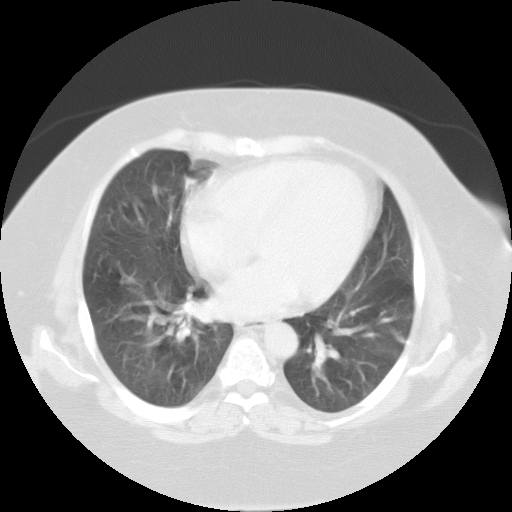
Axial chest CT slice 56 of 102 (counted from the lowest slice); tube voltage 135 kVp, convolution kernel FC01; slices 3.00 mm thick, image width 414 mm.
Pulmonary nodule at left=185, top=175, right=189, bottom=181 (box = the one reader's outline on this slice), outlined by all four readers, one of them on this slice; longest diameter on this slice 5.4 mm. Ratings, median across the readers with their spread, for the whole nodule: texture 3.5/5 at the median of four readers, spread 3/5 (part-solid) to 5/5 (solid); median margin 3.5/5 (readers ranged 2/5 to 5/5 (circumscribed)); median sphericity 3/5 (ovoid) (readers ranged 2/5 to 3/5 (ovoid)); calcification absent, all four readers agreeing; internal structure soft tissue, all four readers agreeing; median subtlety 4/5 (readers ranged 3–5); median malignancy likelihood 3.5/5 (readers ranged 1–4). Scale key (1–5): texture non-solid→solid, margin indistinct→circumscribed, sphericity linear→round, subtlety extremely subtle→obvious, malignancy likelihood highly unlikely→highly suspicious of cancer. Box edges are in pixels from the top-left corner of the image.